Chest CT, axial plane, 120 kVp, kernel STANDARD. Slice 166/245 from the bottom of the scan; thickness 2.50 mm; image width 280 mm.
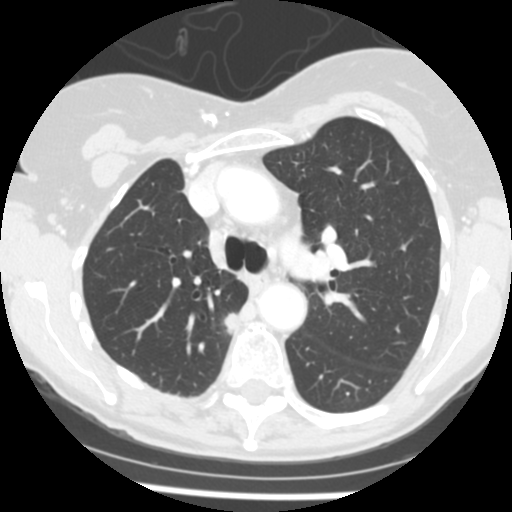
Pulmonary nodule at left=224, top=313, right=239, bottom=335 (box = the union of the readers' outlines on this slice), outlined by all four readers; the four outlines give a longest diameter on this slice between 11.3 and 12.3 mm. The readers' ratings, as ranges where they differ, for the whole nodule: texture 5/5 (solid) from all four readers; margin from 3/5 to 5/5 (circumscribed) across the four readers; sphericity from 2/5 to 5/5 (round) across the four readers; calcification absent from all four readers; internal structure soft tissue from all four readers; subtlety rated between 4 and 5 out of 5 by the four readers; malignancy likelihood 3–5/5 (the readers disagree). Scale key (1–5): texture non-solid→solid, margin indistinct→circumscribed, sphericity linear→round, subtlety extremely subtle→obvious, malignancy likelihood highly unlikely→highly suspicious of cancer. Box edges are in pixels from the top-left corner of the image.